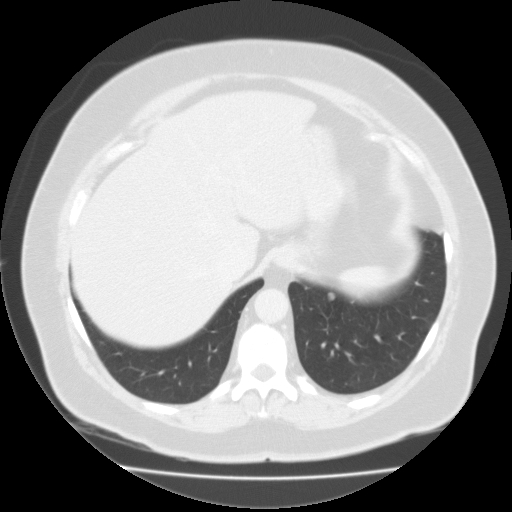
Axial chest CT slice 33 of 113 (counted from the lowest slice); tube voltage 135 kVp, convolution kernel FC01; slices 3.00 mm thick, image width 384 mm.
Pulmonary nodule outlined by all four readers; box left=327, top=291, right=336, bottom=302 (the union of the readers' outlines on this slice); median longest diameter on this slice 7.7 mm (readers' outlines 7.4–8.0 mm). Median ratings and the readers' spread, for the whole nodule: median texture 5/5 (solid) (readers ranged 4/5 to 5/5 (solid)); margin 4.5/5 at the median of four readers, spread 4/5 to 5/5 (circumscribed); sphericity 4.5/5 at the median of four readers, spread 4/5 to 5/5 (round); calcification absent, all four readers agreeing; internal structure soft tissue from all four readers; subtlety 4/5 at the median of four readers, spread 3–5; malignancy likelihood 3/5 at the median of four readers, spread 2–3. Scale key (1–5): texture non-solid→solid, margin indistinct→circumscribed, sphericity linear→round, subtlety extremely subtle→obvious, malignancy likelihood highly unlikely→highly suspicious of cancer. Box edges are in pixels from the top-left corner of the image.